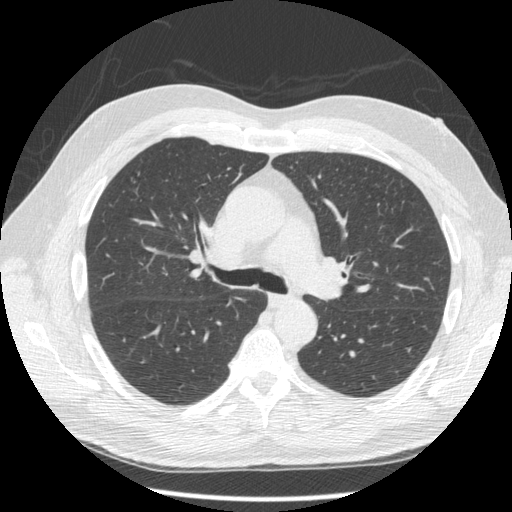
Chest CT, axial plane, 120 kVp, kernel STANDARD. Slice 277/452 from the bottom of the scan; thickness 1.25 mm; image width 360 mm.
None of the four readers outlined a nodule of 3 mm or more on this slice.